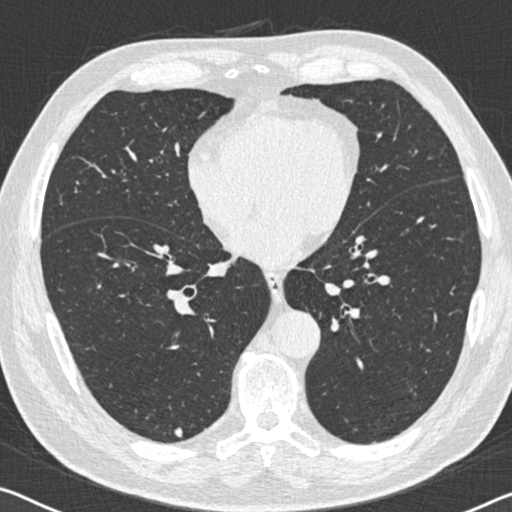
One axial slice (257 of 536, counting up from the lowest) of a chest CT acquired at 120 kVp with the B30f kernel; the image is 336 mm wide and the slice is 0.75 mm thick.
Pulmonary nodule, outlined by three of the four readers. Box on this slice left=174, top=426, right=183, bottom=438, the union of the readers' outlines on this slice; median longest diameter on this slice 7.5 mm (readers' outlines 5.6–8.1 mm). Ratings, median across the readers with their spread, for the whole nodule: texture 5/5 (solid), all three readers agreeing; median margin 4/5 (readers ranged 3/5 to 4/5); sphericity 3/5 (ovoid) at the median of three readers, spread 3/5 (ovoid) to 4/5; calcification: absent (two), non-central calcification (one); internal structure soft tissue from all three readers; subtlety 4/5 at the median of three readers, spread 3–5; malignancy likelihood 2/5 at the median of three readers, spread 2–3. Scale key (1–5): texture non-solid→solid, margin indistinct→circumscribed, sphericity linear→round, subtlety extremely subtle→obvious, malignancy likelihood highly unlikely→highly suspicious of cancer. Box edges are in pixels from the top-left corner of the image.